Chest CT, axial plane, 120 kVp, kernel BONE. Slice 76/209 from the bottom of the scan; thickness 1.25 mm; image width 316 mm.
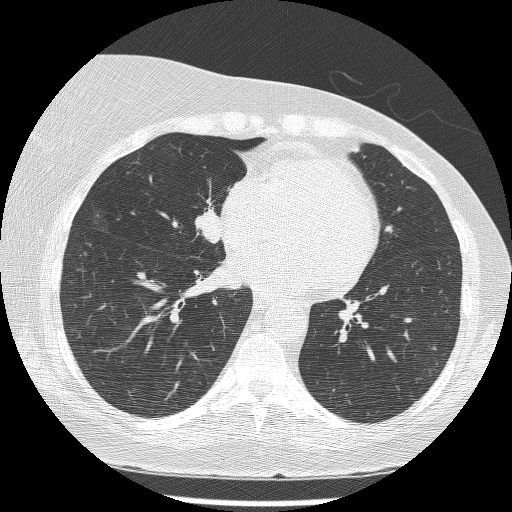
Two pulmonary nodules are outlined on this slice; from the image's left to its right: (1) Pulmonary nodule outlined by three of the four readers; box left=90, top=204, right=109, bottom=233 (the union of the readers' outlines on this slice); longest diameter on this slice 16.7 mm on average over the three outlines (13.9–20.7 mm). Ratings, by the readers' most common answer with dissent counted, for the whole nodule: texture 1/5 (non-solid) from all three readers; margin 1/5 (indistinct) from all three readers; most readers (two of three) put sphericity at 4/5, others 3/5 (ovoid) (one); calcification absent, all three readers agreeing; internal structure soft tissue from all three readers; subtlety split among the readers: 1/5 (one), 2/5 (one), 3/5 (one); malignancy likelihood split among the readers: 3/5 (one), 4/5 (one), 5/5 (one). (2) Pulmonary nodule outlined by three of the four readers; box left=194, top=208, right=222, bottom=244 (the union of the readers' outlines on this slice); longest diameter on this slice 21.6 mm on average over the three outlines (20.2–22.3 mm). Ratings, by the readers' most common answer with dissent counted, for the whole nodule: texture 5/5 (solid) from all three readers; margin 5/5 (circumscribed) by two of three readers; the rest gave 4/5 (one); sphericity 4/5 by two of three readers; the rest gave 3/5 (ovoid) (one); calcification absent from all three readers; internal structure soft tissue from all three readers; subtlety 5/5, all three readers agreeing; malignancy likelihood 5/5, all three readers agreeing. Scale key (1–5): texture non-solid→solid, margin indistinct→circumscribed, sphericity linear→round, subtlety extremely subtle→obvious, malignancy likelihood highly unlikely→highly suspicious of cancer. Box edges are in pixels from the top-left corner of the image.